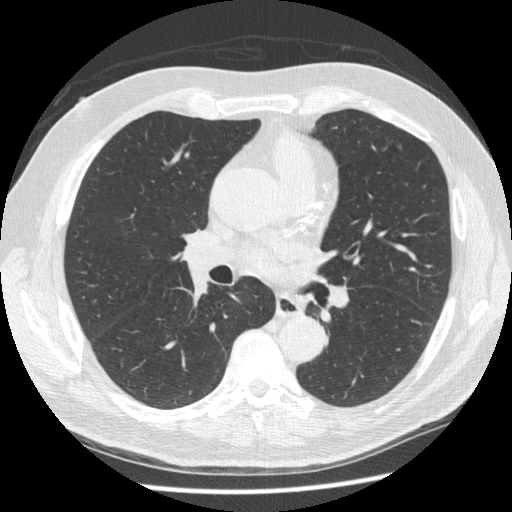
Chest CT, axial plane, 120 kVp, kernel STANDARD. Slice 288/519 from the bottom of the scan; thickness 1.25 mm; image width 360 mm.
Pulmonary nodule at left=397, top=145, right=401, bottom=150 (box = the union of the readers' outlines on this slice), outlined by all four readers, two of them on this slice; median longest diameter on this slice 3.0 mm (readers' outlines 2.0–4.1 mm). Median ratings and the readers' spread, for the whole nodule: texture 5/5 (solid) from all four readers; margin 4.5/5 at the median of four readers, spread 4/5 to 5/5 (circumscribed); median sphericity 3.5/5 (readers ranged 2/5 to 5/5 (round)); calcification: absent (three), solid calcification (one); internal structure soft tissue from all four readers; subtlety 3/5 at the median of four readers, spread 2–4; malignancy likelihood 2/5 at the median of four readers, spread 1–4. Scale key (1–5): texture non-solid→solid, margin indistinct→circumscribed, sphericity linear→round, subtlety extremely subtle→obvious, malignancy likelihood highly unlikely→highly suspicious of cancer. Box edges are in pixels from the top-left corner of the image.